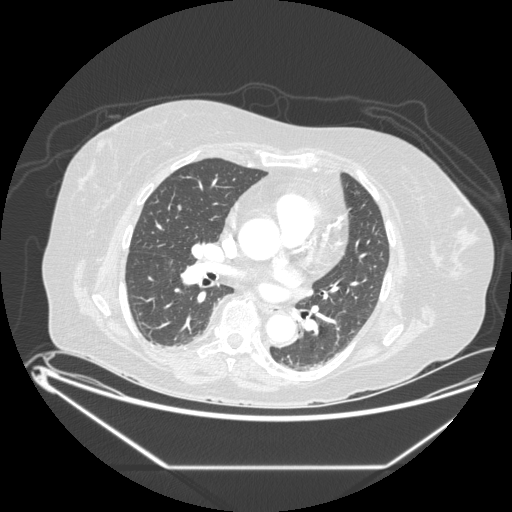
Axial slice 100 of 197 of a chest CT (slice 1 is the lowest), reconstructed with the STANDARD kernel at 120 kVp; 1.25 mm slice thickness and 440 mm image width.
Pulmonary nodule, outlined by all four readers. Box on this slice left=177, top=204, right=182, bottom=213, the union of the readers' outlines on this slice; median longest diameter on this slice 5.2 mm (readers' outlines 4.3–8.2 mm). Median ratings and the readers' spread, for the whole nodule: texture 5/5 (solid), all four readers agreeing; margin 5/5 (circumscribed) at the median of four readers, spread 3/5 to 5/5 (circumscribed); median sphericity 3.5/5 (readers ranged 3/5 (ovoid) to 5/5 (round)); calcification absent, all four readers agreeing; internal structure soft tissue, all four readers agreeing; subtlety 4.5/5 at the median of four readers, spread 3–5; malignancy likelihood 3/5 at the median of four readers, spread 2–4. Scale key (1–5): texture non-solid→solid, margin indistinct→circumscribed, sphericity linear→round, subtlety extremely subtle→obvious, malignancy likelihood highly unlikely→highly suspicious of cancer. Box edges are in pixels from the top-left corner of the image.